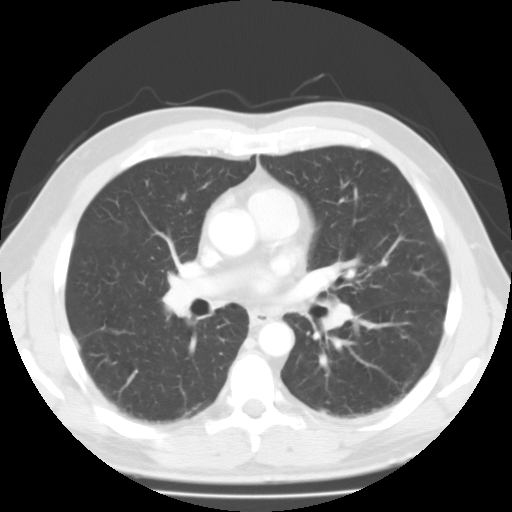
One axial slice (65 of 116, counting up from the lowest) of a chest CT acquired at 135 kVp with the FC01 kernel; the image is 366 mm wide and the slice is 3.00 mm thick.
The readers outlined no nodule of 3 mm or more on this slice.